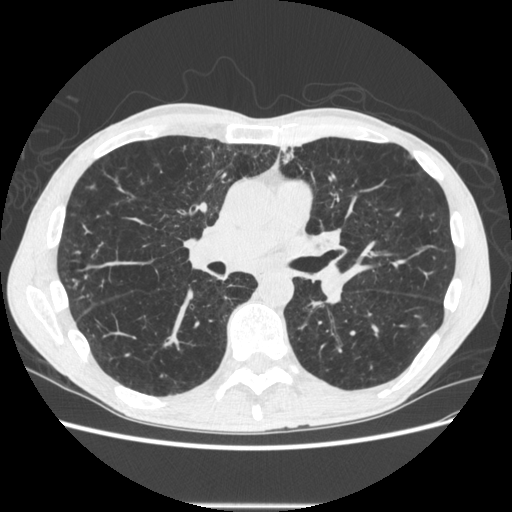
Axial chest CT slice 336 of 605 (counted from the lowest slice); tube voltage 120 kVp, convolution kernel STANDARD; slices 1.25 mm thick, image width 360 mm.
Pulmonary nodule at left=407, top=154, right=414, bottom=159 (box = the one reader's outline on this slice), outlined by all four readers, one of them on this slice; longest diameter on this slice 5.7 mm. The readers' ratings, as ranges where they differ, for the whole nodule: texture 5/5 (solid) from all four readers; margin from 4/5 to 5/5 (circumscribed) across the four readers; sphericity from 3/5 (ovoid) to 5/5 (round) across the four readers; calcification absent, all four readers agreeing; internal structure soft tissue from all four readers; subtlety 4/5 from all four readers; malignancy likelihood 1–3/5 (the readers disagree). Scale key (1–5): texture non-solid→solid, margin indistinct→circumscribed, sphericity linear→round, subtlety extremely subtle→obvious, malignancy likelihood highly unlikely→highly suspicious of cancer. Box edges are in pixels from the top-left corner of the image.